Chest CT, axial plane, 120 kVp, kernel STANDARD. Slice 187/258 from the bottom of the scan; thickness 2.50 mm; image width 340 mm.
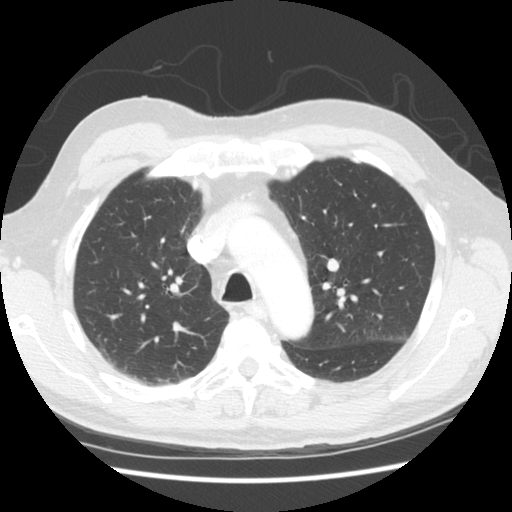
Pulmonary nodule, outlined by one of the four readers. Box on this slice left=352, top=159, right=360, bottom=163, that reader's outline on this slice; longest diameter on this slice 5.7 mm. Ratings by that reader, for the whole nodule: texture 5/5 (solid); margin 5/5 (circumscribed); sphericity 4/5; calcification solid calcification; internal structure soft tissue; subtlety 5/5; malignancy likelihood 1/5. Scale key (1–5): texture non-solid→solid, margin indistinct→circumscribed, sphericity linear→round, subtlety extremely subtle→obvious, malignancy likelihood highly unlikely→highly suspicious of cancer. Box edges are in pixels from the top-left corner of the image.